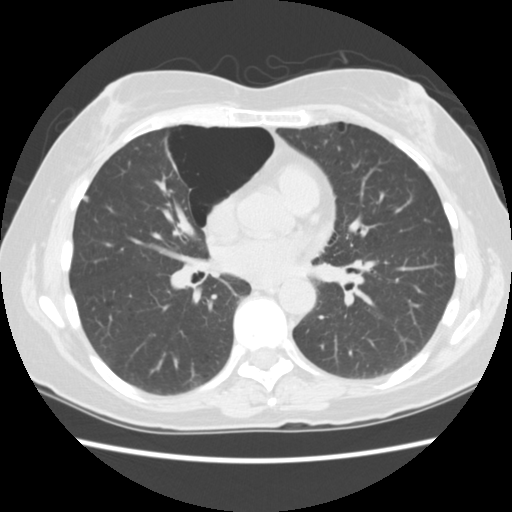
One axial slice (72 of 156, counting up from the lowest) of a chest CT acquired at 120 kVp with the STANDARD kernel; the image is 330 mm wide and the slice is 2.50 mm thick.
Pulmonary nodule, outlined by three of the four readers. Box on this slice left=83, top=195, right=89, bottom=203, the union of the readers' outlines on this slice; longest diameter on this slice 4.8 mm on average over the three outlines (4.1–5.8 mm). Ratings, by the readers' most common answer with dissent counted, for the whole nodule: texture 5/5 (solid), all three readers agreeing; most readers (two of three) put margin at 4/5, others 5/5 (circumscribed) (one); sphericity 4/5 by two of three readers; the rest gave 3/5 (ovoid) (one); calcification absent, all three readers agreeing; internal structure soft tissue from all three readers; most readers (two of three) put subtlety at 4/5, others 5/5 (one); most readers (two of three) put malignancy likelihood at 3/5, others 2/5 (one). Scale key (1–5): texture non-solid→solid, margin indistinct→circumscribed, sphericity linear→round, subtlety extremely subtle→obvious, malignancy likelihood highly unlikely→highly suspicious of cancer. Box edges are in pixels from the top-left corner of the image.